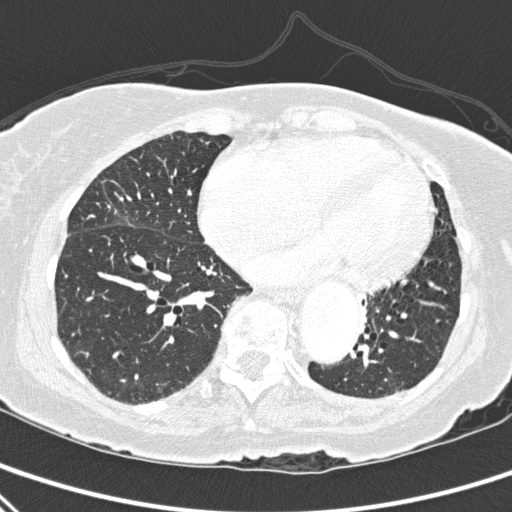
This is axial slice 110 of 310 (slice 1 is the lowest) of a chest CT; the image is 329 mm wide and the slice is 1.00 mm thick. This slice carries no reader outline of a nodule 3 mm or larger.
Scan settings: 120 kVp, D reconstruction kernel.